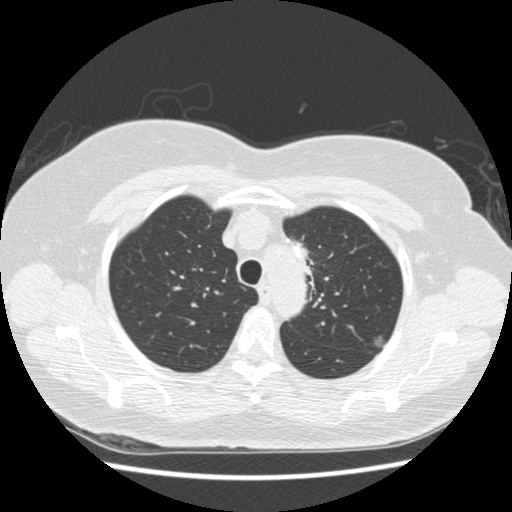
Axial chest CT slice 345 of 445 (counted from the lowest slice); tube voltage 120 kVp, convolution kernel STANDARD; slices 1.25 mm thick, image width 330 mm.
Pulmonary nodule outlined by all four readers; box left=373, top=335, right=386, bottom=349 (the union of the readers' outlines on this slice); longest diameter on this slice 8.5 mm on average over the four outlines (7.9–8.8 mm). The readers' prevailing ratings and who disagreed, for the whole nodule: texture 2/5 by two of four readers; the rest gave 1/5 (non-solid) (one), 4/5 (one); margin 4/5 by two of four readers; the rest gave 2/5 (one), 5/5 (circumscribed) (one); sphericity split among the readers: 3/5 (ovoid) (two), 5/5 (round) (two); calcification absent from all four readers; internal structure soft tissue, all four readers agreeing; most readers (three of four) put subtlety at 3/5, others 5/5 (one); malignancy likelihood 4/5 by two of four readers; the rest gave 2/5 (one), 5/5 (one). Scale key (1–5): texture non-solid→solid, margin indistinct→circumscribed, sphericity linear→round, subtlety extremely subtle→obvious, malignancy likelihood highly unlikely→highly suspicious of cancer. Box edges are in pixels from the top-left corner of the image.